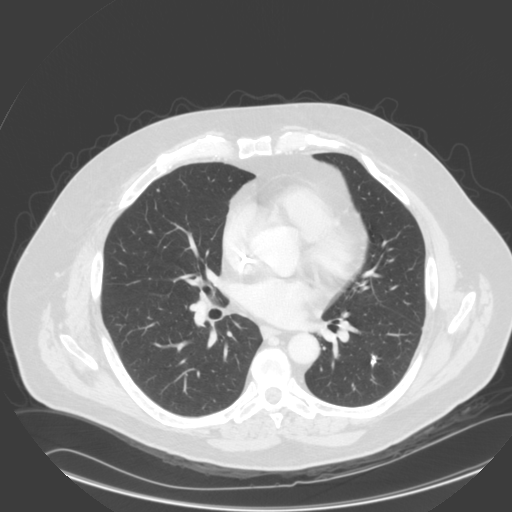
Axial slice 161 of 305 of a chest CT (slice 1 is the lowest), reconstructed with the B kernel at 140 kVp; 2.00 mm slice thickness and 427 mm image width.
Pulmonary nodule, outlined by all four readers. Box on this slice left=370, top=355, right=376, bottom=366, the union of the readers' outlines on this slice; the four outlines give a longest diameter on this slice between 4.9 and 9.5 mm. The readers' ratings, as ranges where they differ, for the whole nodule: texture 5/5 (solid), all four readers agreeing; margin from 2/5 to 5/5 (circumscribed) across the four readers; sphericity from 1/5 (linear) to 4/5 across the four readers; calcification: solid calcification (three), absent (one); internal structure soft tissue, all four readers agreeing; subtlety rated between 4 and 5 out of 5 by the four readers; malignancy likelihood rated between 1 and 4 out of 5 by the four readers. Scale key (1–5): texture non-solid→solid, margin indistinct→circumscribed, sphericity linear→round, subtlety extremely subtle→obvious, malignancy likelihood highly unlikely→highly suspicious of cancer. Box edges are in pixels from the top-left corner of the image.